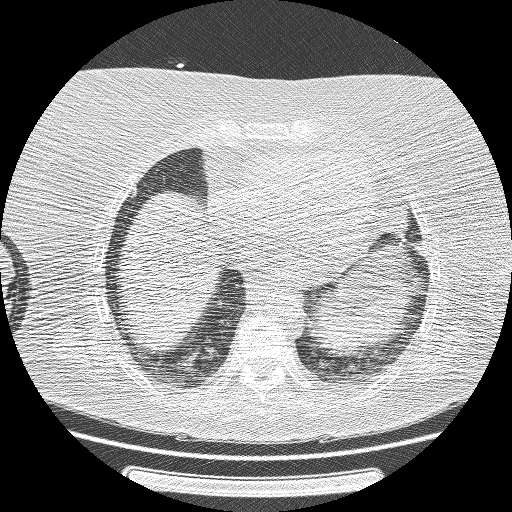
Axial slice 45 of 162 of a chest CT (slice 1 is the lowest), reconstructed with the BONE kernel at 120 kVp; 1.25 mm slice thickness and 360 mm image width.
Pulmonary nodule at left=389, top=219, right=408, bottom=238 (box = the one reader's outline on this slice), outlined by two of the four readers, one of them on this slice; longest diameter on this slice 15.4 mm. The readers' prevailing ratings and who disagreed, for the whole nodule: texture 5/5 (solid) from both readers; margin split among the readers: 3/5 (one), 4/5 (one); sphericity split among the readers: 3/5 (ovoid) (one), 4/5 (one); calcification absent, both readers agreeing; internal structure soft tissue, both readers agreeing; subtlety split among the readers: 4/5 (one), 5/5 (one); malignancy likelihood 3/5 from both readers. Scale key (1–5): texture non-solid→solid, margin indistinct→circumscribed, sphericity linear→round, subtlety extremely subtle→obvious, malignancy likelihood highly unlikely→highly suspicious of cancer. Box edges are in pixels from the top-left corner of the image.